Chest CT, axial plane, 120 kVp, kernel D. Slice 63/280 from the bottom of the scan; thickness 1.00 mm; image width 289 mm.
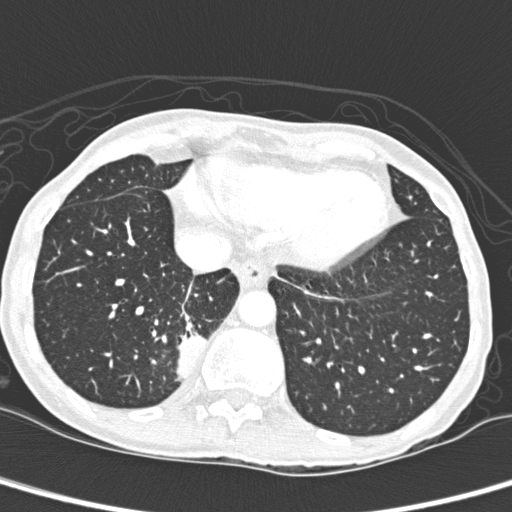
Pulmonary nodule outlined by two of the four readers; box left=176, top=333, right=207, bottom=379 (the union of the readers' outlines on this slice); the two outlines give a longest diameter on this slice of 28.1 mm. Ratings across the readers, for the whole nodule: texture 5/5 (solid), both readers agreeing; margin 4/5, both readers agreeing; sphericity 3/5 (ovoid) from both readers; calcification absent, both readers agreeing; internal structure soft tissue, both readers agreeing; subtlety 5/5, both readers agreeing; malignancy likelihood from 2/5 to 3/5 across the two readers. Scale key (1–5): texture non-solid→solid, margin indistinct→circumscribed, sphericity linear→round, subtlety extremely subtle→obvious, malignancy likelihood highly unlikely→highly suspicious of cancer. Box edges are in pixels from the top-left corner of the image.